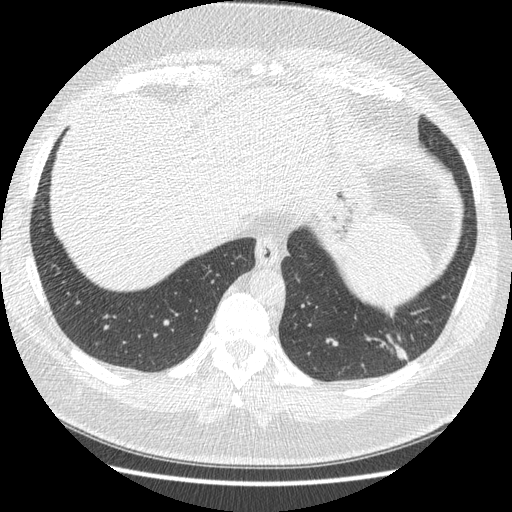
Chest CT, axial plane, 120 kVp, kernel STANDARD. Slice 67/421 from the bottom of the scan; thickness 1.25 mm; image width 360 mm.
Pulmonary nodule, outlined four times (the source holds four more outlines, not used). Box on this slice left=370, top=307, right=408, bottom=362, the union of the readers' outlines on this slice; longest diameter on this slice 23.9 mm on average over the four outlines (9.6–40.3 mm). Ratings, by the readers' most common answer with dissent counted, for the whole nodule: most readers (three of four) put texture at 5/5 (solid), others 4/5 (one); most readers (three of four) put margin at 4/5, others 3/5 (one); sphericity 2/5 by two of four readers; the rest gave 3/5 (ovoid) (one), 4/5 (one); calcification absent, all four readers agreeing; internal structure soft tissue from all four readers; subtlety 5/5 by three of four readers; the rest gave 4/5 (one); malignancy likelihood split among the readers: 2/5 (one), 3/5 (one), 4/5 (one), 5/5 (one). Scale key (1–5): texture non-solid→solid, margin indistinct→circumscribed, sphericity linear→round, subtlety extremely subtle→obvious, malignancy likelihood highly unlikely→highly suspicious of cancer. Box edges are in pixels from the top-left corner of the image.